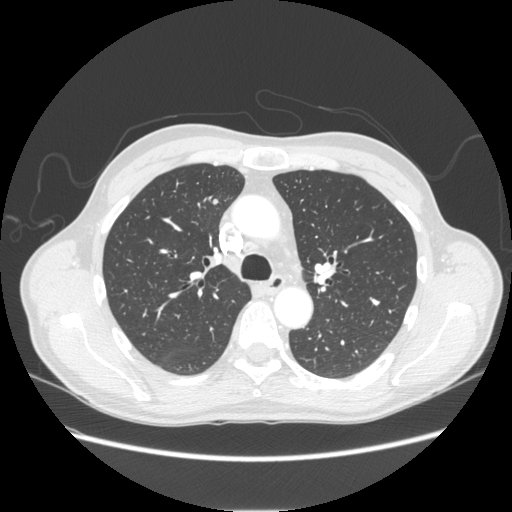
Axial slice 164 of 253 of a chest CT (slice 1 is the lowest), reconstructed with the STANDARD kernel at 120 kVp; 1.25 mm slice thickness and 380 mm image width.
Pulmonary nodule at left=213, top=199, right=219, bottom=205 (box = the union of the readers' outlines on this slice), outlined by three of the four readers; longest diameter on this slice 5.2 mm on average over the three outlines (5.0–5.4 mm). Ratings, by the readers' most common answer with dissent counted, for the whole nodule: texture 5/5 (solid), all three readers agreeing; margin 5/5 (circumscribed), all three readers agreeing; most readers (two of three) put sphericity at 5/5 (round), others 3/5 (ovoid) (one); calcification absent, all three readers agreeing; internal structure soft tissue, all three readers agreeing; most readers (two of three) put subtlety at 3/5, others 2/5 (one); most readers (two of three) put malignancy likelihood at 3/5, others 2/5 (one). Scale key (1–5): texture non-solid→solid, margin indistinct→circumscribed, sphericity linear→round, subtlety extremely subtle→obvious, malignancy likelihood highly unlikely→highly suspicious of cancer. Box edges are in pixels from the top-left corner of the image.